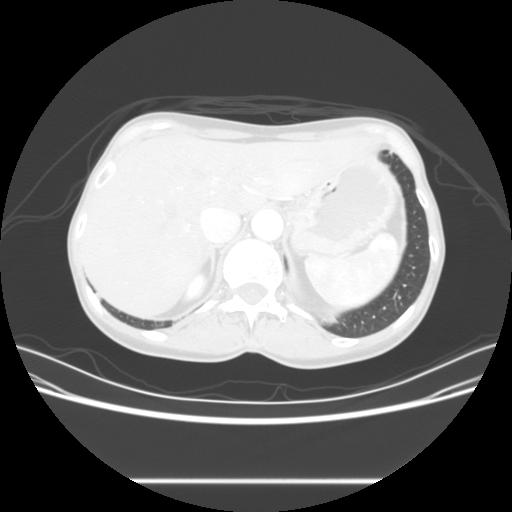
Axial chest CT slice 30 of 133 (counted from the lowest slice); tube voltage 120 kVp, convolution kernel STANDARD; slices 2.50 mm thick, image width 360 mm.
Pulmonary nodule outlined by two of the four readers; box left=96, top=292, right=101, bottom=301 (the union of the readers' outlines on this slice); longest diameter on this slice 6.2 mm on average over the two outlines (5.5–6.9 mm). Ratings, by the readers' most common answer with dissent counted, for the whole nodule: texture 5/5 (solid) from both readers; margin split among the readers: 3/5 (one), 5/5 (circumscribed) (one); sphericity split among the readers: 2/5 (one), 3/5 (ovoid) (one); calcification absent from both readers; internal structure soft tissue, both readers agreeing; subtlety 3/5 from both readers; malignancy likelihood split among the readers: 1/5 (one), 3/5 (one). Scale key (1–5): texture non-solid→solid, margin indistinct→circumscribed, sphericity linear→round, subtlety extremely subtle→obvious, malignancy likelihood highly unlikely→highly suspicious of cancer. Box edges are in pixels from the top-left corner of the image.